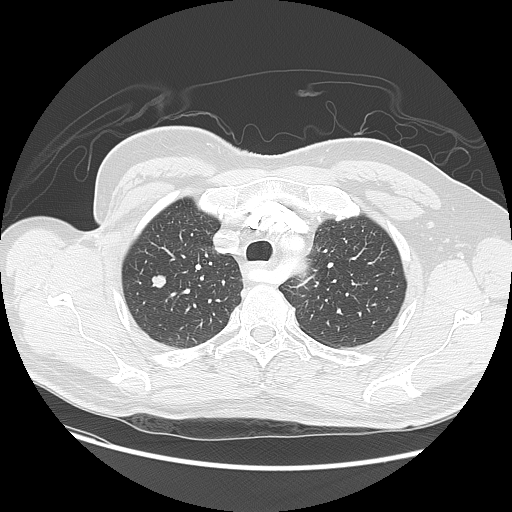
Axial chest CT slice 99 of 135 (counted from the lowest slice); 2.50 mm thick, image width 400 mm. Pulmonary nodule, outlined by all four readers. Box on this slice left=152, top=275, right=166, bottom=288, the union of the readers' outlines on this slice; median longest diameter on this slice 12.2 mm (readers' outlines 10.5–13.4 mm). Ratings, median across the readers with their spread, for the whole nodule: texture 5/5 (solid) from all four readers; margin 5/5 (circumscribed) at the median of four readers, spread 4/5 to 5/5 (circumscribed); median sphericity 4/5 (readers ranged 4/5 to 5/5 (round)); calcification absent from all four readers; internal structure soft tissue, all four readers agreeing; subtlety 5/5 at the median of four readers, spread 4–5; median malignancy likelihood 4/5 (readers ranged 2–4). Scale key (1–5): texture non-solid→solid, margin indistinct→circumscribed, sphericity linear→round, subtlety extremely subtle→obvious, malignancy likelihood highly unlikely→highly suspicious of cancer. Box edges are in pixels from the top-left corner of the image.
Scan settings: 120 kVp, LUNG reconstruction kernel.